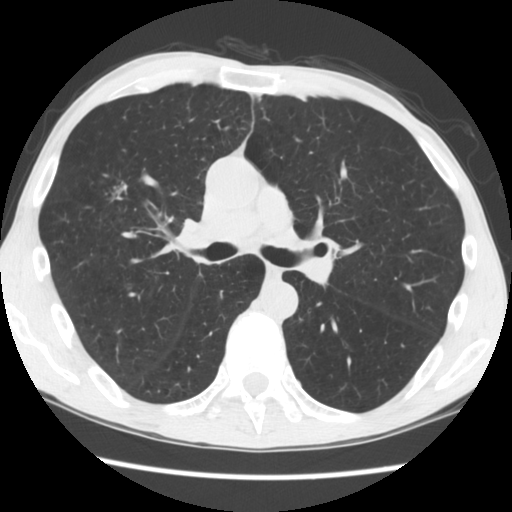
One axial slice (105 of 181, counting up from the lowest) of a chest CT acquired at 120 kVp with the STANDARD kernel; the image is 330 mm wide and the slice is 2.50 mm thick.
Pulmonary nodule at left=109, top=180, right=128, bottom=202 (box = the union of the readers' outlines on this slice), outlined by all four readers, three of them on this slice; median longest diameter on this slice 14.2 mm (readers' outlines 5.3–16.3 mm). Ratings, median across the readers with their spread, for the whole nodule: texture 4/5 at the median of four readers, spread 4/5 to 5/5 (solid); margin 3/5 at the median of four readers, spread 2/5 to 4/5; sphericity 3.5/5 at the median of four readers, spread 2/5 to 5/5 (round); calcification absent, all four readers agreeing; internal structure soft tissue, all four readers agreeing; subtlety 5/5, all four readers agreeing; malignancy likelihood 5/5 from all four readers. Scale key (1–5): texture non-solid→solid, margin indistinct→circumscribed, sphericity linear→round, subtlety extremely subtle→obvious, malignancy likelihood highly unlikely→highly suspicious of cancer. Box edges are in pixels from the top-left corner of the image.